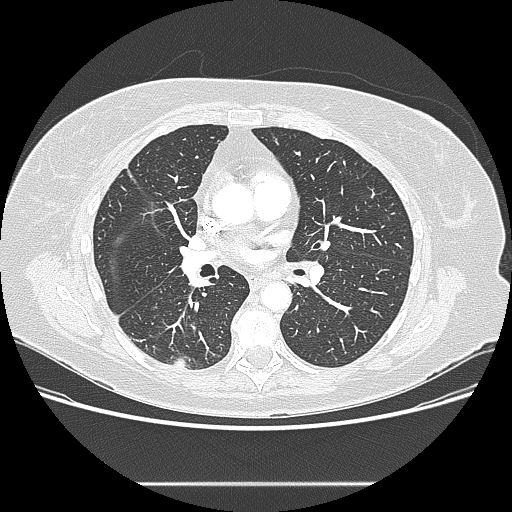
Slice 132/238 of a chest CT, counting up from the lowest; image width 380 mm, slice thickness 1.25 mm. Pulmonary nodule outlined by all four readers; box left=170, top=358, right=186, bottom=370 (the union of the readers' outlines on this slice); longest diameter on this slice 10.2 mm on average over the four outlines (9.0–11.7 mm). Ratings, by the readers' most common answer with dissent counted, for the whole nodule: texture 5/5 (solid) from all four readers; margin 5/5 (circumscribed) by three of four readers; the rest gave 4/5 (one); most readers (three of four) put sphericity at 5/5 (round), others 3/5 (ovoid) (one); calcification absent from all four readers; internal structure soft tissue from all four readers; subtlety 5/5 by two of four readers; the rest gave 3/5 (one), 4/5 (one); malignancy likelihood 3/5 by two of four readers; the rest gave 2/5 (one), 4/5 (one). Scale key (1–5): texture non-solid→solid, margin indistinct→circumscribed, sphericity linear→round, subtlety extremely subtle→obvious, malignancy likelihood highly unlikely→highly suspicious of cancer. Box edges are in pixels from the top-left corner of the image.
Acquired at 120 kVp and reconstructed with the LUNG kernel.